Axial slice 105 of 278 of a chest CT (slice 1 is the lowest), reconstructed with the B40s kernel at 130 kVp; 3.00 mm slice thickness and 500 mm image width.
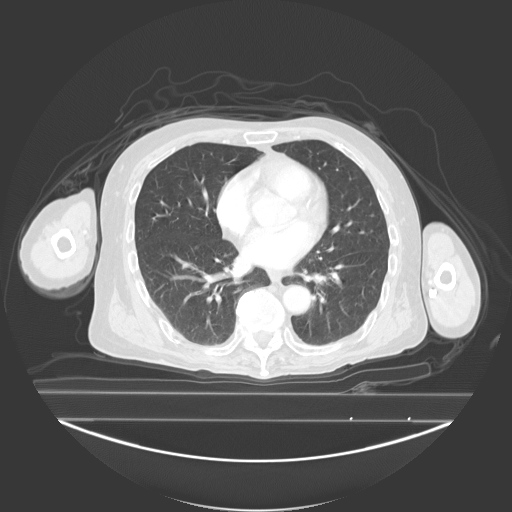
Pulmonary nodule, outlined by three of the four readers. Box on this slice left=194, top=245, right=198, bottom=249, the union of the readers' outlines on this slice; longest diameter on this slice 3.7 mm on average over the three outlines (2.8–4.9 mm). Ratings, by the readers' most common answer with dissent counted, for the whole nodule: texture split among the readers: 1/5 (non-solid) (one), 3/5 (part-solid) (one), 5/5 (solid) (one); margin split among the readers: 3/5 (one), 4/5 (one), 5/5 (circumscribed) (one); sphericity 5/5 (round) from all three readers; calcification absent, all three readers agreeing; internal structure soft tissue, all three readers agreeing; subtlety split among the readers: 2/5 (one), 3/5 (one), 4/5 (one); malignancy likelihood 2/5 by two of three readers; the rest gave 3/5 (one). Scale key (1–5): texture non-solid→solid, margin indistinct→circumscribed, sphericity linear→round, subtlety extremely subtle→obvious, malignancy likelihood highly unlikely→highly suspicious of cancer. Box edges are in pixels from the top-left corner of the image.